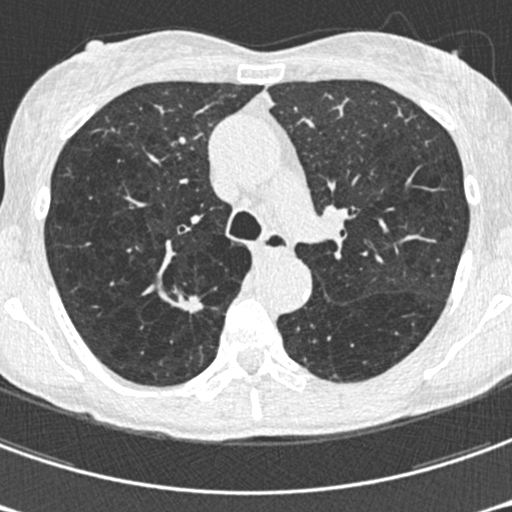
Axial chest CT slice 418 of 633 (counted from the lowest slice); 0.60 mm thick, image width 277 mm. Two pulmonary nodules on this slice, listed from the image's left to its right. (1) Pulmonary nodule at left=174, top=292, right=205, bottom=314 (box = the union of the readers' outlines on this slice), outlined by all four readers; longest diameter on this slice 14.8–16.1 mm across the four outlines. Ratings across the readers, for the whole nodule: texture 5/5 (solid) from all four readers; margin from 1/5 (indistinct) to 3/5 across the four readers; sphericity from 2/5 to 4/5 across the four readers; calcification absent, all four readers agreeing; internal structure soft tissue, all four readers agreeing; subtlety rated between 4 and 5 out of 5 by the four readers; malignancy likelihood rated between 4 and 5 out of 5 by the four readers. (2) Pulmonary nodule at left=303, top=357, right=307, bottom=362 (box = that reader's outline on this slice), outlined by one of the four readers; longest diameter on this slice 2.9 mm. That reader's ratings, for the whole nodule: texture 5/5 (solid); margin 1/5 (indistinct); sphericity 2/5; calcification absent; internal structure soft tissue; subtlety 4/5; malignancy likelihood 3/5. Scale key (1–5): texture non-solid→solid, margin indistinct→circumscribed, sphericity linear→round, subtlety extremely subtle→obvious, malignancy likelihood highly unlikely→highly suspicious of cancer. Box edges are in pixels from the top-left corner of the image.
Acquired at 120 kVp and reconstructed with the B30f kernel.